One axial slice (48 of 123, counting up from the lowest) of a chest CT acquired at 140 kVp with the BONE kernel; the image is 360 mm wide and the slice is 2.50 mm thick.
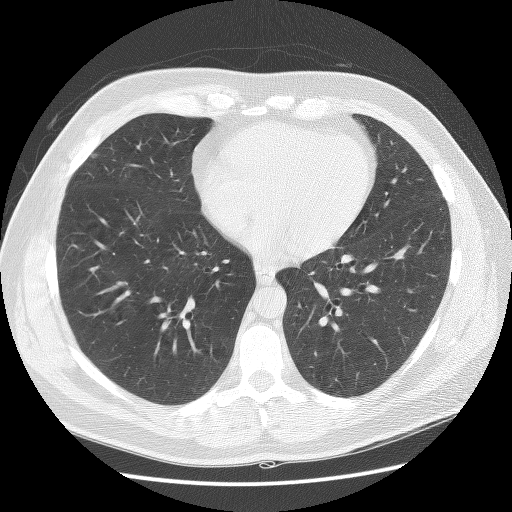
Pulmonary nodule outlined by three of the four readers; box left=91, top=154, right=98, bottom=158 (the union of the readers' outlines on this slice); longest diameter on this slice 4.7 mm on average over the three outlines (4.4–5.1 mm). Ratings, by the readers' most common answer with dissent counted, for the whole nodule: most readers (two of three) put texture at 4/5, others 5/5 (solid) (one); most readers (two of three) put margin at 4/5, others 5/5 (circumscribed) (one); most readers (two of three) put sphericity at 3/5 (ovoid), others 4/5 (one); calcification absent from all three readers; internal structure soft tissue from all three readers; subtlety 5/5 by two of three readers; the rest gave 4/5 (one); malignancy likelihood 3/5 by two of three readers; the rest gave 2/5 (one). Scale key (1–5): texture non-solid→solid, margin indistinct→circumscribed, sphericity linear→round, subtlety extremely subtle→obvious, malignancy likelihood highly unlikely→highly suspicious of cancer. Box edges are in pixels from the top-left corner of the image.